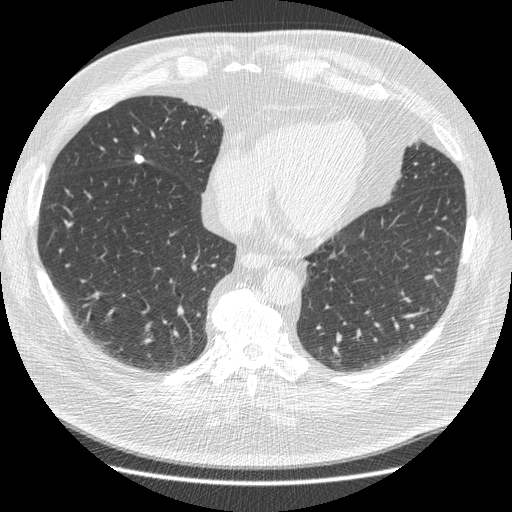
Slice 135/426 of a chest CT, counting up from the lowest; image width 380 mm, slice thickness 1.25 mm. Pulmonary nodule at left=134, top=154, right=144, bottom=164 (box = the union of the readers' outlines on this slice), outlined by all four readers; median longest diameter on this slice 7.8 mm (readers' outlines 7.4–8.3 mm). Ratings, median across the readers with their spread, for the whole nodule: texture 5/5 (solid), all four readers agreeing; margin 5/5 (circumscribed) from all four readers; median sphericity 4.5/5 (readers ranged 4/5 to 5/5 (round)); calcification solid calcification, all four readers agreeing; internal structure soft tissue, all four readers agreeing; subtlety 5/5, all four readers agreeing; malignancy likelihood 1/5 from all four readers. Scale key (1–5): texture non-solid→solid, margin indistinct→circumscribed, sphericity linear→round, subtlety extremely subtle→obvious, malignancy likelihood highly unlikely→highly suspicious of cancer. Box edges are in pixels from the top-left corner of the image.
Scan settings: 120 kVp, STANDARD reconstruction kernel.